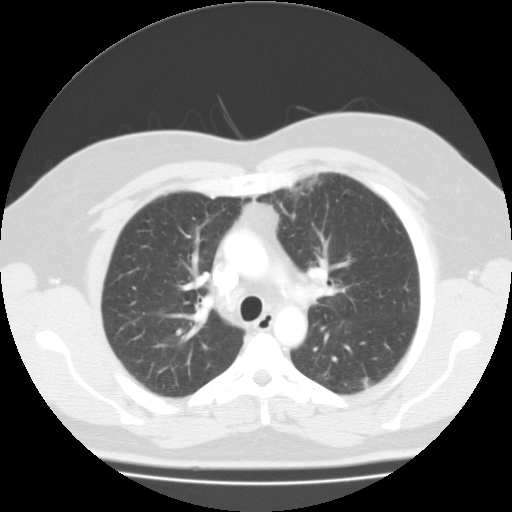
Chest CT, axial plane, 135 kVp, kernel FC01. Slice 69/104 from the bottom of the scan; thickness 3.00 mm; image width 379 mm.
Pulmonary nodule at left=361, top=376, right=370, bottom=389 (box = the union of the readers' outlines on this slice), outlined by three of the four readers; the three outlines give a longest diameter on this slice between 8.4 and 9.4 mm. The readers' ratings, as ranges where they differ, for the whole nodule: texture from 3/5 (part-solid) to 5/5 (solid) across the three readers; margin from 1/5 (indistinct) to 3/5 across the three readers; sphericity from 3/5 (ovoid) to 5/5 (round) across the three readers; calcification absent from all three readers; internal structure soft tissue, all three readers agreeing; subtlety from 4/5 to 5/5 across the three readers; malignancy likelihood from 4/5 to 5/5 across the three readers. Scale key (1–5): texture non-solid→solid, margin indistinct→circumscribed, sphericity linear→round, subtlety extremely subtle→obvious, malignancy likelihood highly unlikely→highly suspicious of cancer. Box edges are in pixels from the top-left corner of the image.